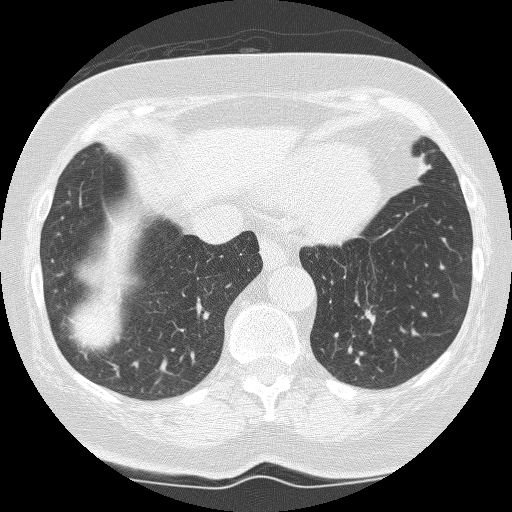
Axial slice 75 of 246 of a chest CT (slice 1 is the lowest), reconstructed with the BONE kernel at 120 kVp; 1.25 mm slice thickness and 290 mm image width.
Pulmonary nodule outlined by all four readers, three of them on this slice; box left=364, top=309, right=376, bottom=326 (the union of the readers' outlines on this slice); longest diameter on this slice 8.1 mm on average over the three outlines (6.1–10.4 mm). The readers' prevailing ratings and who disagreed, for the whole nodule: texture 5/5 (solid) from all four readers; margin split among the readers: 2/5 (two), 4/5 (two); sphericity 4/5 by two of four readers; the rest gave 2/5 (one), 3/5 (ovoid) (one); calcification absent, all four readers agreeing; internal structure soft tissue from all four readers; subtlety split among the readers: 4/5 (two), 5/5 (two); malignancy likelihood 5/5 by two of four readers; the rest gave 3/5 (one), 4/5 (one). Scale key (1–5): texture non-solid→solid, margin indistinct→circumscribed, sphericity linear→round, subtlety extremely subtle→obvious, malignancy likelihood highly unlikely→highly suspicious of cancer. Box edges are in pixels from the top-left corner of the image.